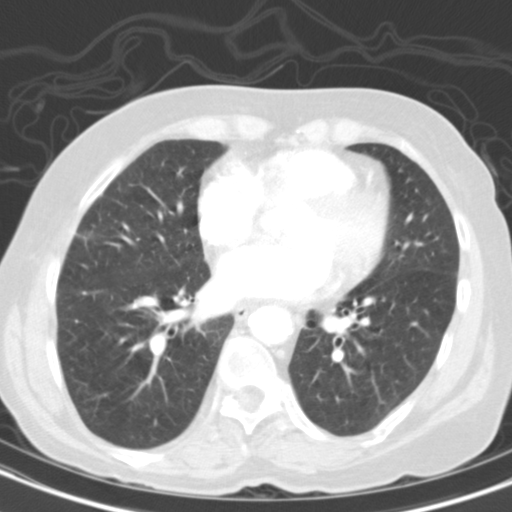
One axial slice (60 of 117, counting up from the lowest) of a chest CT acquired at 130 kVp with the B31s kernel; the image is 290 mm wide and the slice is 3.00 mm thick.
Pulmonary nodule outlined by all four readers, two of them on this slice; box left=79, top=228, right=97, bottom=240 (the union of the readers' outlines on this slice); longest diameter on this slice 6.5–10.7 mm across the two outlines. The readers' ratings, as ranges where they differ, for the whole nodule: texture from 3/5 (part-solid) to 5/5 (solid) across the four readers; margin from 3/5 to 5/5 (circumscribed) across the four readers; sphericity from 3/5 (ovoid) to 5/5 (round) across the four readers; calcification absent, all four readers agreeing; internal structure soft tissue from all four readers; subtlety 5/5, all four readers agreeing; malignancy likelihood 4–5/5 (the readers disagree). Scale key (1–5): texture non-solid→solid, margin indistinct→circumscribed, sphericity linear→round, subtlety extremely subtle→obvious, malignancy likelihood highly unlikely→highly suspicious of cancer. Box edges are in pixels from the top-left corner of the image.